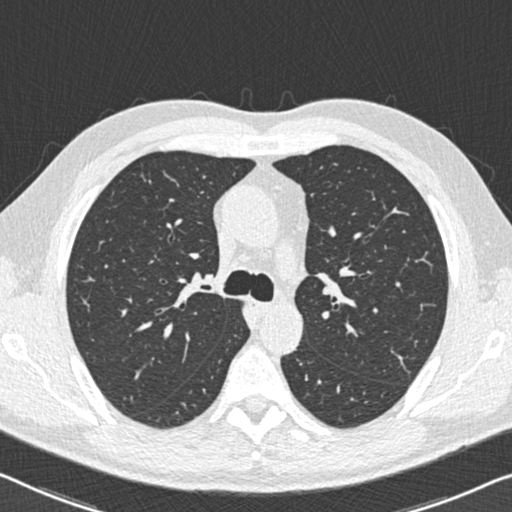
This is axial slice 340 of 483 (slice 1 is the lowest) of a chest CT; the image is 334 mm wide and the slice is 0.75 mm thick. This slice carries no reader outline of a nodule 3 mm or larger.
Tube voltage 120 kVp; convolution kernel B30f.